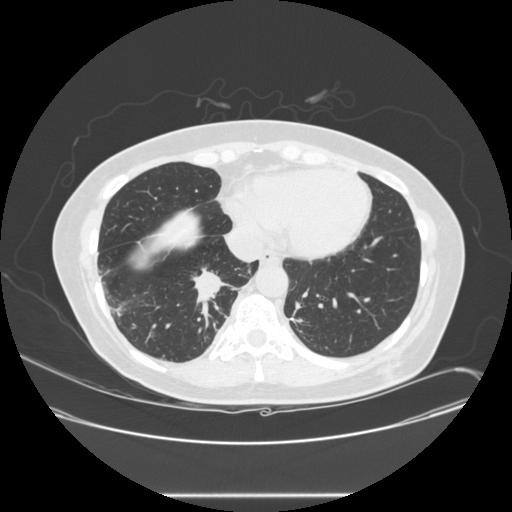
Axial chest CT slice 98 of 257 (counted from the lowest slice); 1.25 mm thick, image width 400 mm. Pulmonary nodule at left=190, top=266, right=236, bottom=307 (box = the union of the readers' outlines on this slice), outlined by all four readers; median longest diameter on this slice 29.5 mm (readers' outlines 24.1–36.8 mm). Ratings, median across the readers with their spread, for the whole nodule: texture 5/5 (solid) from all four readers; margin 4.5/5 at the median of four readers, spread 1/5 (indistinct) to 5/5 (circumscribed); median sphericity 3.5/5 (readers ranged 3/5 (ovoid) to 4/5); calcification absent from all four readers; internal structure soft tissue, all four readers agreeing; subtlety 5/5 from all four readers; malignancy likelihood 5/5, all four readers agreeing. Scale key (1–5): texture non-solid→solid, margin indistinct→circumscribed, sphericity linear→round, subtlety extremely subtle→obvious, malignancy likelihood highly unlikely→highly suspicious of cancer. Box edges are in pixels from the top-left corner of the image.
Tube voltage 120 kVp; convolution kernel STANDARD.